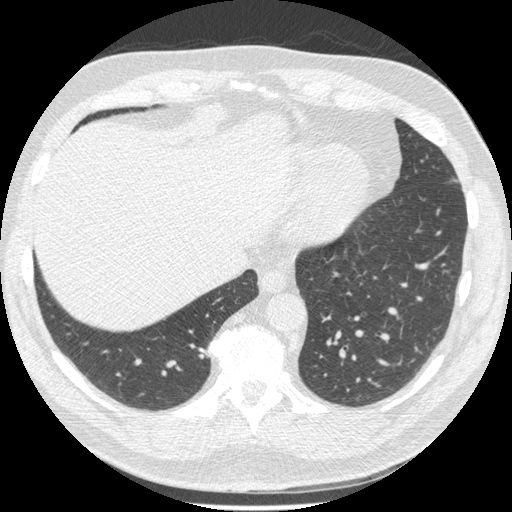
Axial chest CT slice 169 of 557 (counted from the lowest slice); tube voltage 120 kVp, convolution kernel STANDARD; slices 1.25 mm thick, image width 360 mm.
Pulmonary nodule, outlined by all four readers, two of them on this slice. Box on this slice left=199, top=348, right=209, bottom=356, the union of the readers' outlines on this slice; median longest diameter on this slice 6.0 mm (readers' outlines 3.0–9.0 mm). Median ratings and the readers' spread, for the whole nodule: texture 5/5 (solid) from all four readers; median margin 5/5 (circumscribed) (readers ranged 2/5 to 5/5 (circumscribed)); sphericity 4.5/5 at the median of four readers, spread 4/5 to 5/5 (round); calcification: solid calcification (two), absent (one), central calcification (one); internal structure soft tissue, all four readers agreeing; median subtlety 4.5/5 (readers ranged 3–5); median malignancy likelihood 1/5 (readers ranged 1–4). Scale key (1–5): texture non-solid→solid, margin indistinct→circumscribed, sphericity linear→round, subtlety extremely subtle→obvious, malignancy likelihood highly unlikely→highly suspicious of cancer. Box edges are in pixels from the top-left corner of the image.